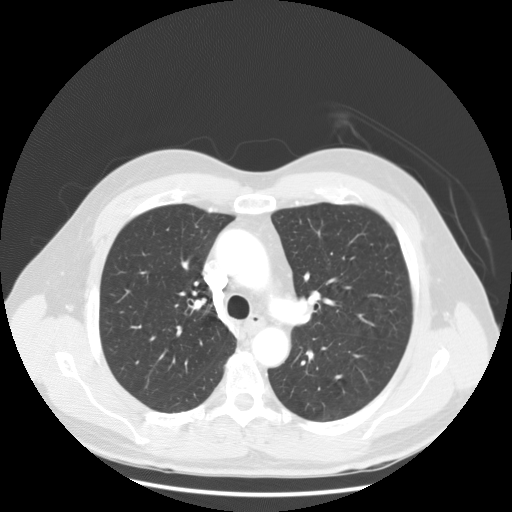
Axial chest CT slice 91 of 129 (counted from the lowest slice); tube voltage 120 kVp, convolution kernel STANDARD; slices 2.50 mm thick, image width 400 mm.
The readers outlined no nodule of 3 mm or more on this slice.